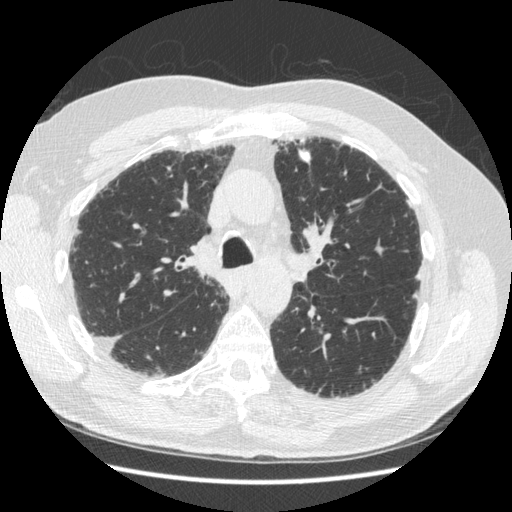
Axial chest CT slice 337 of 497 (counted from the lowest slice); tube voltage 120 kVp, convolution kernel STANDARD; slices 1.25 mm thick, image width 360 mm.
Pulmonary nodule outlined by all four readers; box left=296, top=148, right=312, bottom=165 (the union of the readers' outlines on this slice); median longest diameter on this slice 12.9 mm (readers' outlines 10.5–14.6 mm). Ratings, median across the readers with their spread, for the whole nodule: texture 5/5 (solid), all four readers agreeing; median margin 5/5 (circumscribed) (readers ranged 3/5 to 5/5 (circumscribed)); median sphericity 4.5/5 (readers ranged 2/5 to 5/5 (round)); calcification solid calcification, all four readers agreeing; internal structure soft tissue from all four readers; subtlety 5/5 from all four readers; malignancy likelihood 1/5, all four readers agreeing. Scale key (1–5): texture non-solid→solid, margin indistinct→circumscribed, sphericity linear→round, subtlety extremely subtle→obvious, malignancy likelihood highly unlikely→highly suspicious of cancer. Box edges are in pixels from the top-left corner of the image.